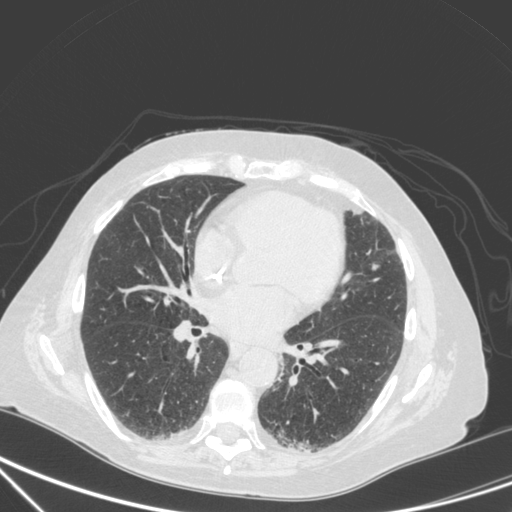
Axial slice 151 of 350 of a chest CT (slice 1 is the lowest), reconstructed with the C kernel at 120 kVp; 1.50 mm slice thickness and 371 mm image width.
Pulmonary nodule at left=371, top=263, right=381, bottom=271 (box = the union of the readers' outlines on this slice), outlined by all four readers; longest diameter on this slice 5.9 mm on average over the four outlines (4.2–8.5 mm). Ratings, by the readers' most common answer with dissent counted, for the whole nodule: texture 5/5 (solid) by three of four readers; the rest gave 4/5 (one); most readers (three of four) put margin at 4/5, others 5/5 (circumscribed) (one); sphericity split among the readers: 3/5 (ovoid) (two), 4/5 (two); calcification absent, all four readers agreeing; internal structure soft tissue, all four readers agreeing; subtlety 5/5 from all four readers; malignancy likelihood 2/5 by two of four readers; the rest gave 4/5 (one), 5/5 (one). Scale key (1–5): texture non-solid→solid, margin indistinct→circumscribed, sphericity linear→round, subtlety extremely subtle→obvious, malignancy likelihood highly unlikely→highly suspicious of cancer. Box edges are in pixels from the top-left corner of the image.